Axial slice 97 of 183 of a chest CT (slice 1 is the lowest), reconstructed with the B30f kernel at 120 kVp; 2.00 mm slice thickness and 340 mm image width.
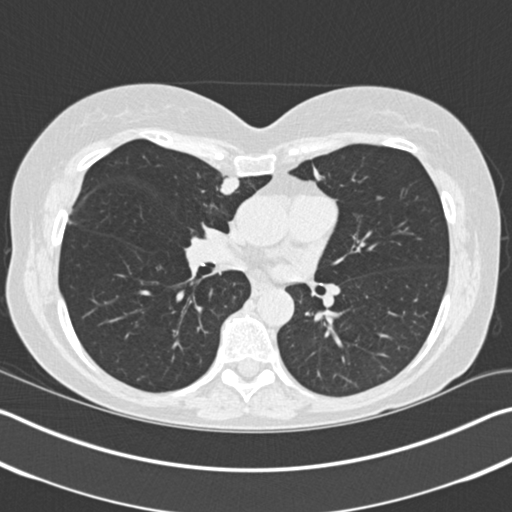
Pulmonary nodule, outlined by all four readers. Box on this slice left=220, top=177, right=240, bottom=196, the union of the readers' outlines on this slice; longest diameter on this slice 14.5 mm on average over the four outlines (13.3–15.1 mm). The readers' prevailing ratings and who disagreed, for the whole nodule: texture 5/5 (solid) from all four readers; most readers (three of four) put margin at 5/5 (circumscribed), others 4/5 (one); sphericity 4/5 by three of four readers; the rest gave 3/5 (ovoid) (one); calcification absent from all four readers; internal structure soft tissue from all four readers; most readers (three of four) put subtlety at 5/5, others 4/5 (one); malignancy likelihood 5/5 by two of four readers; the rest gave 3/5 (one), 4/5 (one). Scale key (1–5): texture non-solid→solid, margin indistinct→circumscribed, sphericity linear→round, subtlety extremely subtle→obvious, malignancy likelihood highly unlikely→highly suspicious of cancer. Box edges are in pixels from the top-left corner of the image.